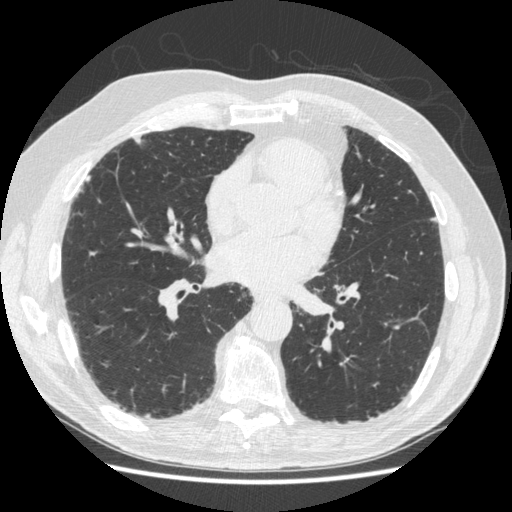
Axial slice 232 of 497 of a chest CT (slice 1 is the lowest), reconstructed with the STANDARD kernel at 120 kVp; 1.25 mm slice thickness and 360 mm image width.
Pulmonary nodule, outlined by all four readers, two of them on this slice. Box on this slice left=132, top=135, right=147, bottom=148, the union of the readers' outlines on this slice; longest diameter on this slice 8.6 mm on average over the two outlines (5.8–11.4 mm). Ratings, by the readers' most common answer with dissent counted, for the whole nodule: most readers (three of four) put texture at 5/5 (solid), others 1/5 (non-solid) (one); margin 3/5 by two of four readers; the rest gave 2/5 (one), 4/5 (one); sphericity 3/5 (ovoid) by two of four readers; the rest gave 4/5 (one), 5/5 (round) (one); calcification absent from all four readers; internal structure soft tissue from all four readers; subtlety 4/5 by two of four readers; the rest gave 1/5 (one), 5/5 (one); malignancy likelihood 3/5 by two of four readers; the rest gave 2/5 (one), 4/5 (one). Scale key (1–5): texture non-solid→solid, margin indistinct→circumscribed, sphericity linear→round, subtlety extremely subtle→obvious, malignancy likelihood highly unlikely→highly suspicious of cancer. Box edges are in pixels from the top-left corner of the image.